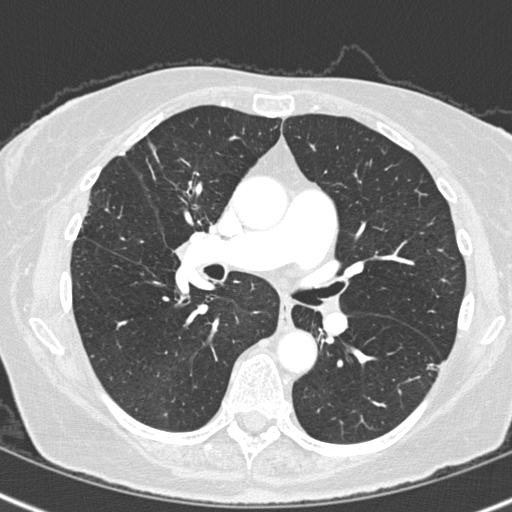
Axial chest CT slice 180 of 308 (counted from the lowest slice); 1.00 mm thick, image width 300 mm. Pulmonary nodule at left=426, top=363, right=440, bottom=371 (box = the one reader's outline on this slice), outlined by all four readers, one of them on this slice; longest diameter on this slice 8.7 mm. Ratings, by the readers' most common answer with dissent counted, for the whole nodule: most readers (three of four) put texture at 5/5 (solid), others 4/5 (one); most readers (three of four) put margin at 4/5, others 3/5 (one); sphericity 3/5 (ovoid) by two of four readers; the rest gave 4/5 (one), 5/5 (round) (one); calcification absent, all four readers agreeing; internal structure soft tissue, all four readers agreeing; most readers (three of four) put subtlety at 5/5, others 4/5 (one); malignancy likelihood split among the readers: 4/5 (two), 5/5 (two). Scale key (1–5): texture non-solid→solid, margin indistinct→circumscribed, sphericity linear→round, subtlety extremely subtle→obvious, malignancy likelihood highly unlikely→highly suspicious of cancer. Box edges are in pixels from the top-left corner of the image.
Scan settings: 120 kVp, B45f reconstruction kernel.